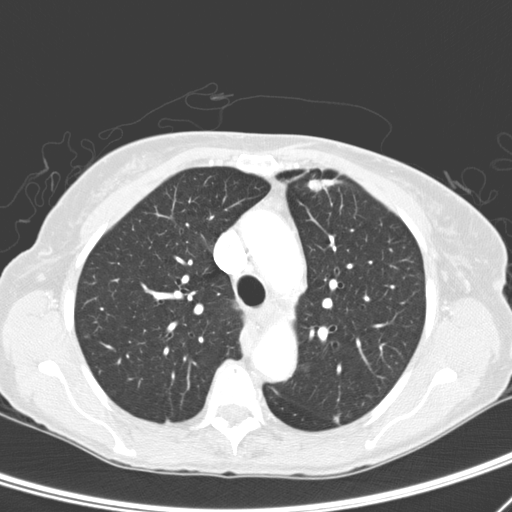
Axial slice 204 of 276 of a chest CT (slice 1 is the lowest), reconstructed with the D kernel at 120 kVp; 2.00 mm slice thickness and 316 mm image width.
Two pulmonary nodules are outlined on this slice; from the image's left to its right: (1) Pulmonary nodule at left=306, top=176, right=343, bottom=193 (box = the union of the readers' outlines on this slice), outlined by three of the four readers; longest diameter on this slice 17.7–23.0 mm across the three outlines. The readers' ratings, as ranges where they differ, for the whole nodule: texture from 4/5 to 5/5 (solid) across the three readers; margin from 2/5 to 4/5 across the three readers; sphericity from 3/5 (ovoid) to 4/5 across the three readers; calcification absent from all three readers; internal structure soft tissue from all three readers; subtlety 5/5, all three readers agreeing; malignancy likelihood 5/5, all three readers agreeing. (2) Pulmonary nodule, outlined by two of the four readers. Box on this slice left=334, top=416, right=338, bottom=423, the union of the readers' outlines on this slice; median longest diameter on this slice 4.3 mm (readers' outlines 4.1–4.5 mm). Median ratings and the readers' spread, for the whole nodule: median texture 3/5 (part-solid) (readers ranged 2/5 to 4/5); median margin 3/5 (readers ranged 2/5 to 4/5); median sphericity 2.5/5 (readers ranged 2/5 to 3/5 (ovoid)); calcification absent from both readers; internal structure soft tissue, both readers agreeing; subtlety 3.5/5 at the median of two readers, spread 3–4; malignancy likelihood 3/5, both readers agreeing. Scale key (1–5): texture non-solid→solid, margin indistinct→circumscribed, sphericity linear→round, subtlety extremely subtle→obvious, malignancy likelihood highly unlikely→highly suspicious of cancer. Box edges are in pixels from the top-left corner of the image.